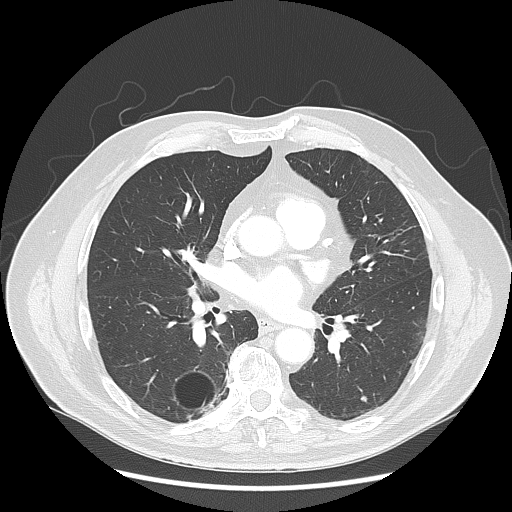
This is axial slice 80 of 143 (slice 1 is the lowest) of a chest CT; the image is 400 mm wide and the slice is 2.50 mm thick. Pulmonary nodule at left=359, top=396, right=367, bottom=402 (box = the union of the readers' outlines on this slice), outlined by all four readers; longest diameter on this slice 5.6–6.1 mm across the four outlines. Ratings across the readers, for the whole nodule: texture 5/5 (solid), all four readers agreeing; margin from 4/5 to 5/5 (circumscribed) across the four readers; sphericity from 4/5 to 5/5 (round) across the four readers; calcification: absent (three), solid calcification (one); internal structure soft tissue, all four readers agreeing; subtlety from 4/5 to 5/5 across the four readers; malignancy likelihood 1–3/5 (the readers disagree). Scale key (1–5): texture non-solid→solid, margin indistinct→circumscribed, sphericity linear→round, subtlety extremely subtle→obvious, malignancy likelihood highly unlikely→highly suspicious of cancer. Box edges are in pixels from the top-left corner of the image.
Tube voltage 120 kVp; convolution kernel LUNG.